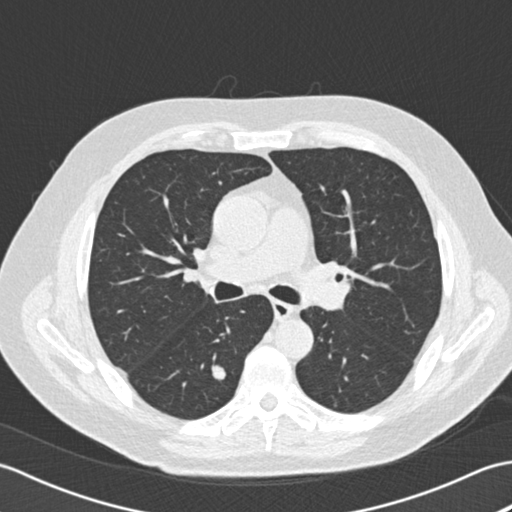
Axial chest CT slice 113 of 180 (counted from the lowest slice); 2.00 mm thick, image width 350 mm. Pulmonary nodule, outlined by all four readers. Box on this slice left=211, top=365, right=226, bottom=380, the union of the readers' outlines on this slice; median longest diameter on this slice 12.7 mm (readers' outlines 12.3–13.1 mm). Ratings, median across the readers with their spread, for the whole nodule: texture 5/5 (solid) at the median of four readers, spread 4/5 to 5/5 (solid); margin 5/5 (circumscribed) at the median of four readers, spread 4/5 to 5/5 (circumscribed); sphericity 4.5/5 at the median of four readers, spread 3/5 (ovoid) to 5/5 (round); calcification absent, all four readers agreeing; internal structure soft tissue, all four readers agreeing; subtlety 4.5/5 at the median of four readers, spread 3–5; median malignancy likelihood 3.5/5 (readers ranged 2–4). Scale key (1–5): texture non-solid→solid, margin indistinct→circumscribed, sphericity linear→round, subtlety extremely subtle→obvious, malignancy likelihood highly unlikely→highly suspicious of cancer. Box edges are in pixels from the top-left corner of the image.
Acquired at 120 kVp and reconstructed with the B30f kernel.